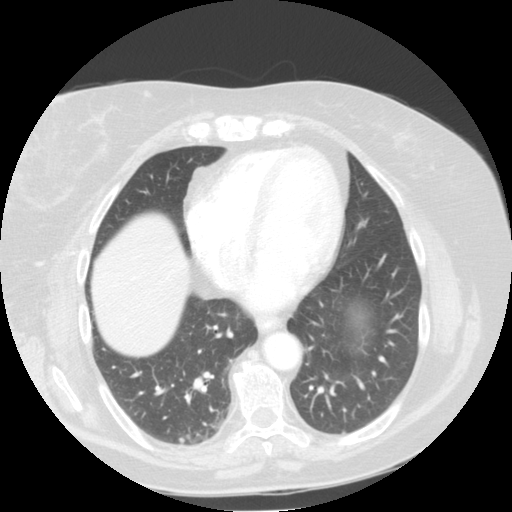
One axial slice (53 of 113, counting up from the lowest) of a chest CT acquired at 120 kVp with the STANDARD kernel; the image is 360 mm wide and the slice is 2.50 mm thick.
Two pulmonary nodules are outlined on this slice; from the image's left to its right: (1) Pulmonary nodule outlined by one of the four readers; box left=179, top=438, right=185, bottom=444 (that reader's outline on this slice); longest diameter on this slice 5.1 mm. That reader's ratings, for the whole nodule: texture 5/5 (solid); margin 5/5 (circumscribed); sphericity 5/5 (round); calcification absent; internal structure soft tissue; subtlety 2/5; malignancy likelihood 2/5. (2) Pulmonary nodule, outlined by one of the four readers. Box on this slice left=187, top=435, right=190, bottom=439, that reader's outline on this slice; longest diameter on this slice 3.5 mm. Ratings by that reader, for the whole nodule: texture 5/5 (solid); margin 5/5 (circumscribed); sphericity 5/5 (round); calcification absent; internal structure soft tissue; subtlety 2/5; malignancy likelihood 2/5. Scale key (1–5): texture non-solid→solid, margin indistinct→circumscribed, sphericity linear→round, subtlety extremely subtle→obvious, malignancy likelihood highly unlikely→highly suspicious of cancer. Box edges are in pixels from the top-left corner of the image.